Axial chest CT slice 95 of 124 (counted from the lowest slice); tube voltage 135 kVp, convolution kernel FC01; slices 3.00 mm thick, image width 344 mm.
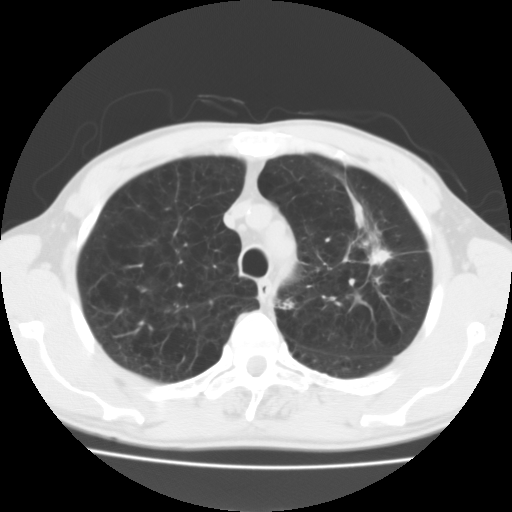
Pulmonary nodule, outlined by one of the four readers. Box on this slice left=369, top=246, right=392, bottom=265, that reader's outline on this slice; longest diameter on this slice 15.9 mm. That reader's ratings, for the whole nodule: texture 5/5 (solid); margin 3/5; sphericity 2/5; calcification absent; internal structure soft tissue; subtlety 5/5; malignancy likelihood 3/5. Scale key (1–5): texture non-solid→solid, margin indistinct→circumscribed, sphericity linear→round, subtlety extremely subtle→obvious, malignancy likelihood highly unlikely→highly suspicious of cancer. Box edges are in pixels from the top-left corner of the image.